One axial slice (154 of 253, counting up from the lowest) of a chest CT acquired at 120 kVp with the BONE kernel; the image is 320 mm wide and the slice is 1.25 mm thick.
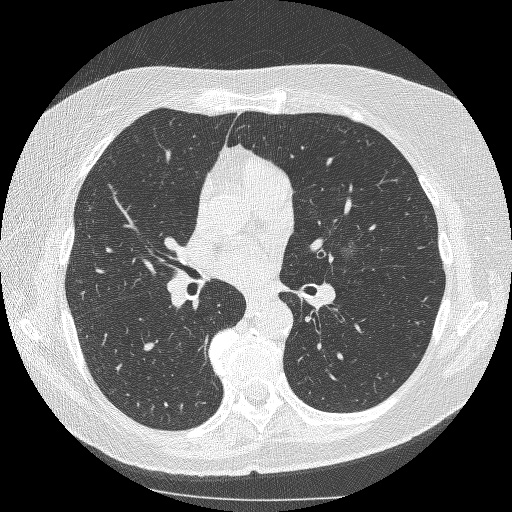
Pulmonary nodule at left=337, top=242, right=365, bottom=264 (box = the union of the readers' outlines on this slice), outlined by two of the four readers; median longest diameter on this slice 15.1 mm (readers' outlines 12.5–17.8 mm). Median ratings and the readers' spread, for the whole nodule: texture 1/5 (non-solid), both readers agreeing; margin 1/5 (indistinct), both readers agreeing; median sphericity 4.5/5 (readers ranged 4/5 to 5/5 (round)); calcification absent from both readers; internal structure soft tissue from both readers; median subtlety 2.5/5 (readers ranged 2–3); median malignancy likelihood 3.5/5 (readers ranged 3–4). Scale key (1–5): texture non-solid→solid, margin indistinct→circumscribed, sphericity linear→round, subtlety extremely subtle→obvious, malignancy likelihood highly unlikely→highly suspicious of cancer. Box edges are in pixels from the top-left corner of the image.